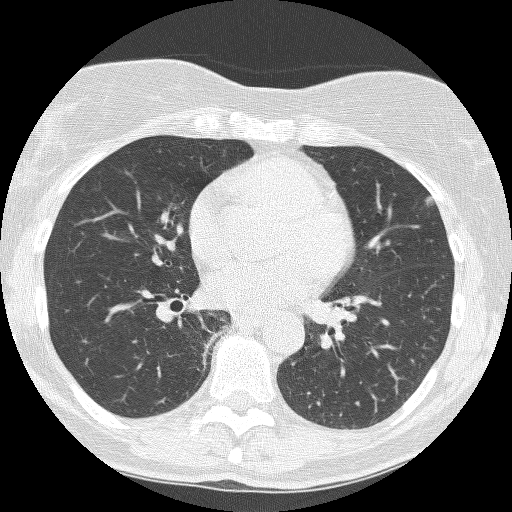
Axial chest CT slice 118 of 250 (counted from the lowest slice); tube voltage 120 kVp, convolution kernel BONE; slices 1.25 mm thick, image width 300 mm.
Pulmonary nodule at left=424, top=196, right=436, bottom=207 (box = the union of the readers' outlines on this slice), outlined by two of the four readers; the two outlines give a longest diameter on this slice between 6.8 and 8.1 mm. Ratings across the readers, for the whole nodule: texture from 3/5 (part-solid) to 5/5 (solid) across the two readers; margin from 2/5 to 5/5 (circumscribed) across the two readers; sphericity from 3/5 (ovoid) to 4/5 across the two readers; calcification absent from both readers; internal structure soft tissue, both readers agreeing; subtlety 4/5 from both readers; malignancy likelihood from 3/5 to 4/5 across the two readers. Scale key (1–5): texture non-solid→solid, margin indistinct→circumscribed, sphericity linear→round, subtlety extremely subtle→obvious, malignancy likelihood highly unlikely→highly suspicious of cancer. Box edges are in pixels from the top-left corner of the image.